Axial chest CT slice 318 of 368 (counted from the lowest slice); tube voltage 120 kVp, convolution kernel B70f; slices 2.00 mm thick, image width 319 mm.
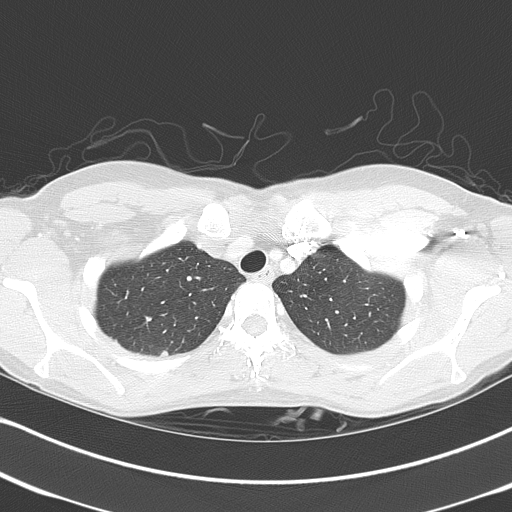
Pulmonary nodule at left=159, top=350, right=169, bottom=357 (box = the union of the readers' outlines on this slice), outlined by three of the four readers; longest diameter on this slice 4.7–6.4 mm across the three outlines. The readers' ratings, as ranges where they differ, for the whole nodule: texture 5/5 (solid) from all three readers; margin from 3/5 to 5/5 (circumscribed) across the three readers; sphericity from 3/5 (ovoid) to 4/5 across the three readers; calcification absent from all three readers; internal structure soft tissue from all three readers; subtlety from 3/5 to 5/5 across the three readers; malignancy likelihood 2–3/5 (the readers disagree). Scale key (1–5): texture non-solid→solid, margin indistinct→circumscribed, sphericity linear→round, subtlety extremely subtle→obvious, malignancy likelihood highly unlikely→highly suspicious of cancer. Box edges are in pixels from the top-left corner of the image.